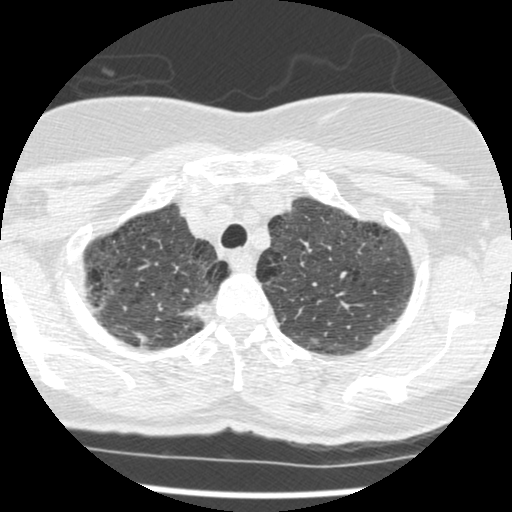
Axial slice 405 of 465 of a chest CT (slice 1 is the lowest), reconstructed with the STANDARD kernel at 120 kVp; 1.25 mm slice thickness and 300 mm image width.
Pulmonary nodule, outlined by two of the four readers. Box on this slice left=311, top=338, right=318, bottom=343, the union of the readers' outlines on this slice; median longest diameter on this slice 4.7 mm (readers' outlines 4.6–4.7 mm). Ratings, median across the readers with their spread, for the whole nodule: median texture 3.5/5 (readers ranged 2/5 to 5/5 (solid)); median margin 3.5/5 (readers ranged 2/5 to 5/5 (circumscribed)); median sphericity 2.5/5 (readers ranged 2/5 to 3/5 (ovoid)); calcification absent from both readers; internal structure soft tissue, both readers agreeing; subtlety 2.5/5 at the median of two readers, spread 1–4; malignancy likelihood 2/5 at the median of two readers, spread 1–3. Scale key (1–5): texture non-solid→solid, margin indistinct→circumscribed, sphericity linear→round, subtlety extremely subtle→obvious, malignancy likelihood highly unlikely→highly suspicious of cancer. Box edges are in pixels from the top-left corner of the image.